Axial chest CT slice 118 of 133 (counted from the lowest slice); tube voltage 120 kVp, convolution kernel STANDARD; slices 2.50 mm thick, image width 440 mm.
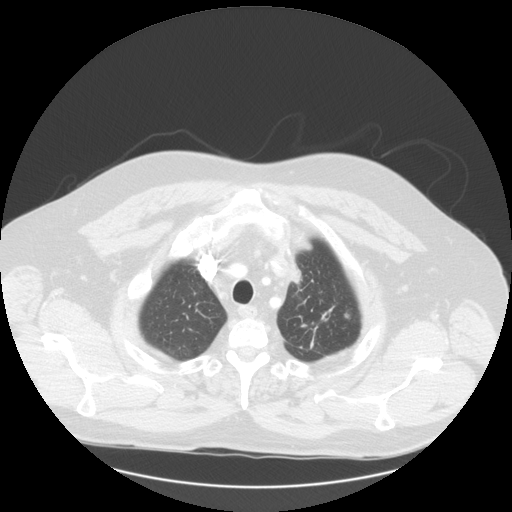
Pulmonary nodule outlined by all four readers, three of them on this slice; box left=343, top=312, right=351, bottom=321 (the union of the readers' outlines on this slice); longest diameter on this slice 6.4 mm on average over the three outlines (3.6–8.6 mm). Ratings, by the readers' most common answer with dissent counted, for the whole nodule: texture split among the readers: 4/5 (two), 5/5 (solid) (two); margin 4/5 by two of four readers; the rest gave 3/5 (one), 5/5 (circumscribed) (one); sphericity 5/5 (round) by two of four readers; the rest gave 3/5 (ovoid) (one), 4/5 (one); calcification absent from all four readers; internal structure soft tissue, all four readers agreeing; subtlety 5/5 by three of four readers; the rest gave 3/5 (one); malignancy likelihood split among the readers: 4/5 (two), 5/5 (two). Scale key (1–5): texture non-solid→solid, margin indistinct→circumscribed, sphericity linear→round, subtlety extremely subtle→obvious, malignancy likelihood highly unlikely→highly suspicious of cancer. Box edges are in pixels from the top-left corner of the image.